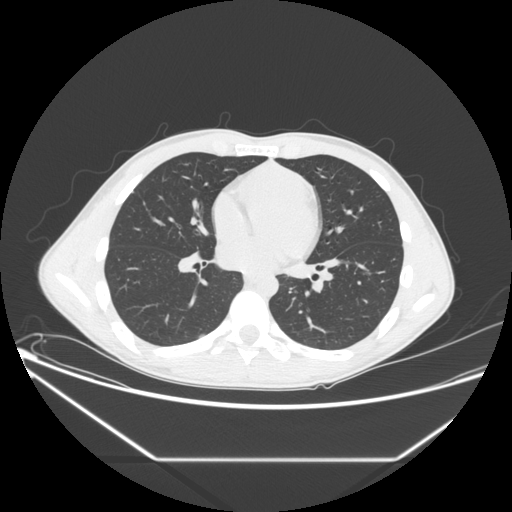
Chest CT, axial plane, 120 kVp, kernel STANDARD. Slice 105/256 from the bottom of the scan; thickness 1.25 mm; image width 400 mm.
Pulmonary nodule outlined by one of the four readers; box left=199, top=333, right=205, bottom=338 (that reader's outline on this slice); longest diameter on this slice 5.6 mm. Ratings by that reader, for the whole nodule: texture 5/5 (solid); margin 5/5 (circumscribed); sphericity 3/5 (ovoid); calcification absent; internal structure soft tissue; subtlety 3/5; malignancy likelihood 2/5. Scale key (1–5): texture non-solid→solid, margin indistinct→circumscribed, sphericity linear→round, subtlety extremely subtle→obvious, malignancy likelihood highly unlikely→highly suspicious of cancer. Box edges are in pixels from the top-left corner of the image.